One axial slice (114 of 180, counting up from the lowest) of a chest CT acquired at 120 kVp with the B30f kernel; the image is 350 mm wide and the slice is 2.00 mm thick.
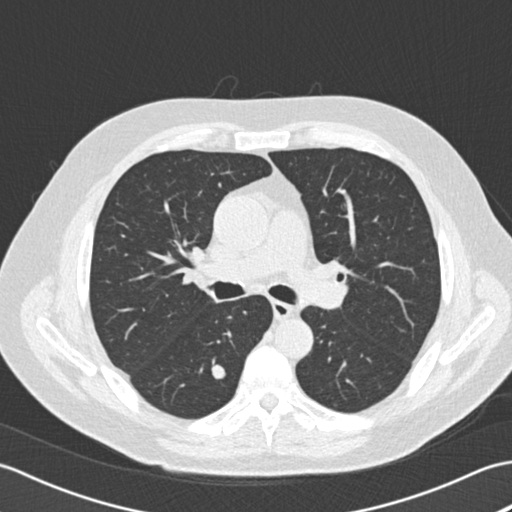
Pulmonary nodule outlined by all four readers; box left=211, top=363, right=226, bottom=380 (the union of the readers' outlines on this slice); longest diameter on this slice 11.2–13.1 mm across the four outlines. The readers' ratings, as ranges where they differ, for the whole nodule: texture from 4/5 to 5/5 (solid) across the four readers; margin from 4/5 to 5/5 (circumscribed) across the four readers; sphericity from 3/5 (ovoid) to 5/5 (round) across the four readers; calcification absent, all four readers agreeing; internal structure soft tissue from all four readers; subtlety 3–5/5 (the readers disagree); malignancy likelihood from 2/5 to 4/5 across the four readers. Scale key (1–5): texture non-solid→solid, margin indistinct→circumscribed, sphericity linear→round, subtlety extremely subtle→obvious, malignancy likelihood highly unlikely→highly suspicious of cancer. Box edges are in pixels from the top-left corner of the image.